Chest CT, axial plane, 120 kVp, kernel STANDARD. Slice 106/133 from the bottom of the scan; thickness 2.50 mm; image width 400 mm.
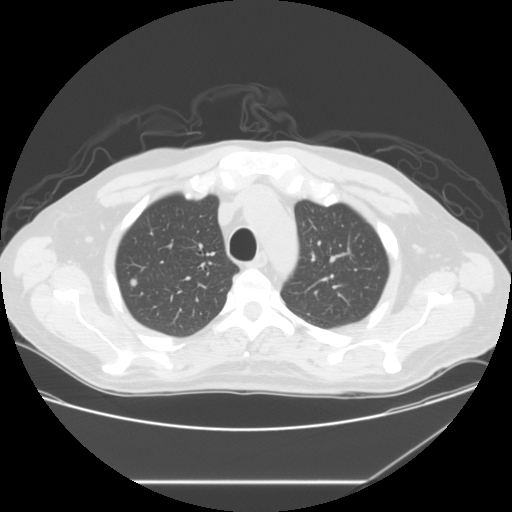
Pulmonary nodule at left=129, top=278, right=138, bottom=287 (box = the union of the readers' outlines on this slice), outlined by all four readers; median longest diameter on this slice 7.2 mm (readers' outlines 6.7–8.0 mm). Ratings, median across the readers with their spread, for the whole nodule: texture 4.5/5 at the median of four readers, spread 4/5 to 5/5 (solid); median margin 4.5/5 (readers ranged 4/5 to 5/5 (circumscribed)); median sphericity 5/5 (round) (readers ranged 4/5 to 5/5 (round)); calcification absent, all four readers agreeing; internal structure soft tissue, all four readers agreeing; subtlety 4/5 at the median of four readers, spread 3–4; median malignancy likelihood 3/5 (readers ranged 2–3). Scale key (1–5): texture non-solid→solid, margin indistinct→circumscribed, sphericity linear→round, subtlety extremely subtle→obvious, malignancy likelihood highly unlikely→highly suspicious of cancer. Box edges are in pixels from the top-left corner of the image.